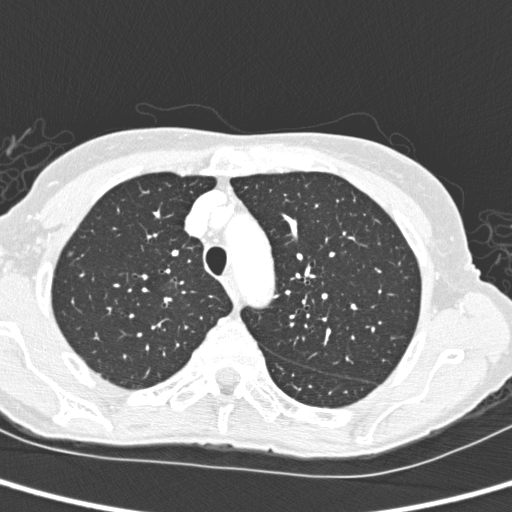
Slice 212/280 of a chest CT, counting up from the lowest; image width 289 mm, slice thickness 1.00 mm. Pulmonary nodule, outlined by two of the four readers. Box on this slice left=66, top=251, right=73, bottom=257, the union of the readers' outlines on this slice; median longest diameter on this slice 3.9 mm (readers' outlines 3.8–4.1 mm). Ratings, median across the readers with their spread, for the whole nodule: texture 3/5 (part-solid) at the median of two readers, spread 1/5 (non-solid) to 5/5 (solid); margin 5/5 (circumscribed), both readers agreeing; sphericity 4.5/5 at the median of two readers, spread 4/5 to 5/5 (round); calcification absent, both readers agreeing; internal structure soft tissue, both readers agreeing; subtlety 2.5/5 at the median of two readers, spread 1–4; malignancy likelihood 1.5/5 at the median of two readers, spread 1–2. Scale key (1–5): texture non-solid→solid, margin indistinct→circumscribed, sphericity linear→round, subtlety extremely subtle→obvious, malignancy likelihood highly unlikely→highly suspicious of cancer. Box edges are in pixels from the top-left corner of the image.
Tube voltage 120 kVp; convolution kernel D.